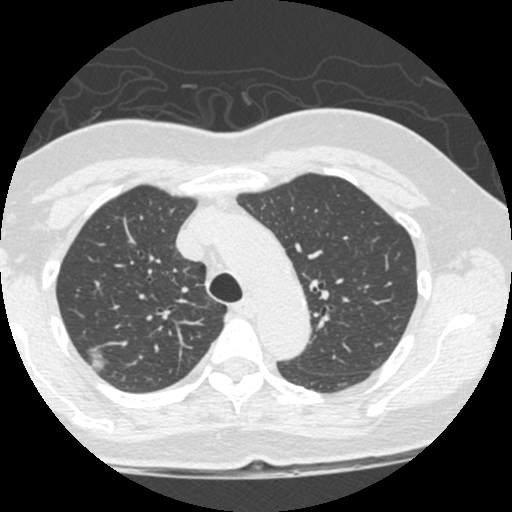
Chest CT, axial plane, 120 kVp, kernel STANDARD. Slice 382/490 from the bottom of the scan; thickness 1.25 mm; image width 280 mm.
Pulmonary nodule, outlined by three of the four readers. Box on this slice left=86, top=347, right=109, bottom=374, the union of the readers' outlines on this slice; median longest diameter on this slice 14.0 mm (readers' outlines 12.6–15.7 mm). Median ratings and the readers' spread, for the whole nodule: median texture 1/5 (non-solid) (readers ranged 1/5 (non-solid) to 5/5 (solid)); margin 2/5 at the median of three readers, spread 2/5 to 4/5; median sphericity 4/5 (readers ranged 3/5 (ovoid) to 5/5 (round)); calcification absent from all three readers; internal structure soft tissue, all three readers agreeing; subtlety 5/5 at the median of three readers, spread 1–5; median malignancy likelihood 3/5 (readers ranged 2–5). Scale key (1–5): texture non-solid→solid, margin indistinct→circumscribed, sphericity linear→round, subtlety extremely subtle→obvious, malignancy likelihood highly unlikely→highly suspicious of cancer. Box edges are in pixels from the top-left corner of the image.